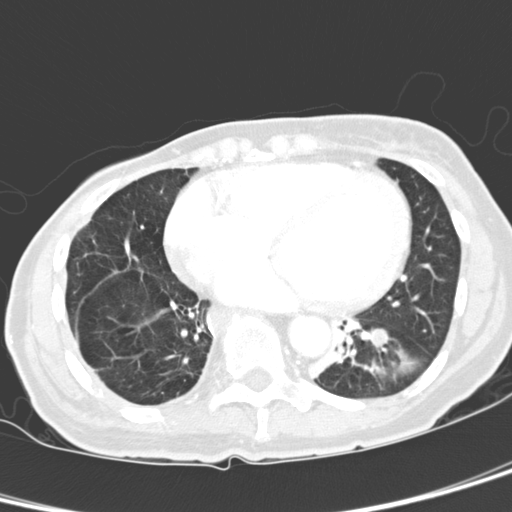
Chest CT, axial plane, 120 kVp, kernel D. Slice 136/321 from the bottom of the scan; thickness 2.00 mm; image width 285 mm.
Pulmonary nodule outlined by all four readers; box left=370, top=327, right=388, bottom=349 (the union of the readers' outlines on this slice); longest diameter on this slice 12.0 mm on average over the four outlines (10.3–13.0 mm). Ratings, by the readers' most common answer with dissent counted, for the whole nodule: texture split among the readers: 4/5 (two), 5/5 (solid) (two); margin 5/5 (circumscribed) by two of four readers; the rest gave 3/5 (one), 4/5 (one); most readers (three of four) put sphericity at 5/5 (round), others 4/5 (one); calcification absent, all four readers agreeing; internal structure soft tissue from all four readers; subtlety 5/5 by three of four readers; the rest gave 4/5 (one); malignancy likelihood 5/5 by two of four readers; the rest gave 2/5 (one), 3/5 (one). Scale key (1–5): texture non-solid→solid, margin indistinct→circumscribed, sphericity linear→round, subtlety extremely subtle→obvious, malignancy likelihood highly unlikely→highly suspicious of cancer. Box edges are in pixels from the top-left corner of the image.